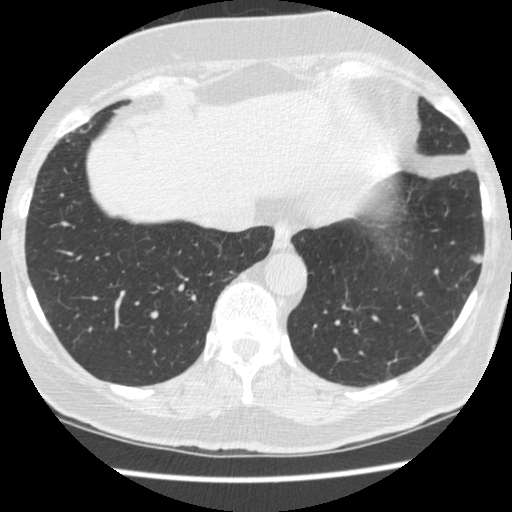
Axial slice 129 of 481 of a chest CT (slice 1 is the lowest), reconstructed with the STANDARD kernel at 120 kVp; 1.25 mm slice thickness and 310 mm image width.
Pulmonary nodule outlined by all four readers; box left=469, top=253, right=482, bottom=266 (the union of the readers' outlines on this slice); longest diameter on this slice 5.7–10.3 mm across the four outlines. The readers' ratings, as ranges where they differ, for the whole nodule: texture from 4/5 to 5/5 (solid) across the four readers; margin from 1/5 (indistinct) to 5/5 (circumscribed) across the four readers; sphericity from 3/5 (ovoid) to 5/5 (round) across the four readers; calcification absent from all four readers; internal structure soft tissue, all four readers agreeing; subtlety 4/5 from all four readers; malignancy likelihood from 2/5 to 3/5 across the four readers. Scale key (1–5): texture non-solid→solid, margin indistinct→circumscribed, sphericity linear→round, subtlety extremely subtle→obvious, malignancy likelihood highly unlikely→highly suspicious of cancer. Box edges are in pixels from the top-left corner of the image.